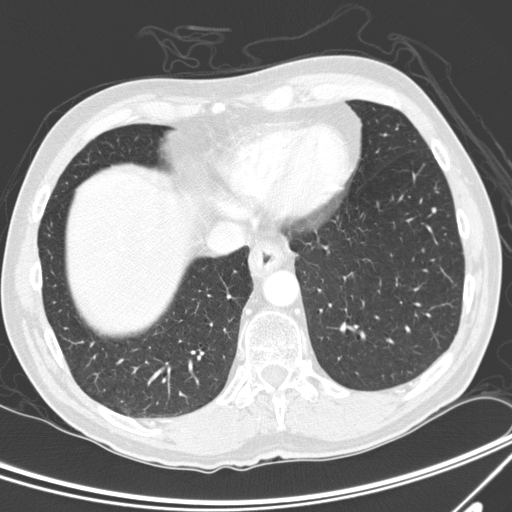
Slice 71/300 of a chest CT, counting up from the lowest; image width 347 mm, slice thickness 2.00 mm. Pulmonary nodule outlined by one of the four readers; box left=431, top=207, right=437, bottom=213 (that reader's outline on this slice); longest diameter on this slice 4.5 mm. Ratings by that reader, for the whole nodule: texture 5/5 (solid); margin 4/5; sphericity 5/5 (round); calcification absent; internal structure soft tissue; subtlety 3/5; malignancy likelihood 3/5. Scale key (1–5): texture non-solid→solid, margin indistinct→circumscribed, sphericity linear→round, subtlety extremely subtle→obvious, malignancy likelihood highly unlikely→highly suspicious of cancer. Box edges are in pixels from the top-left corner of the image.
Tube voltage 120 kVp; convolution kernel D.